Axial slice 173 of 209 of a chest CT (slice 1 is the lowest), reconstructed with the STANDARD kernel at 120 kVp; 1.25 mm slice thickness and 355 mm image width.
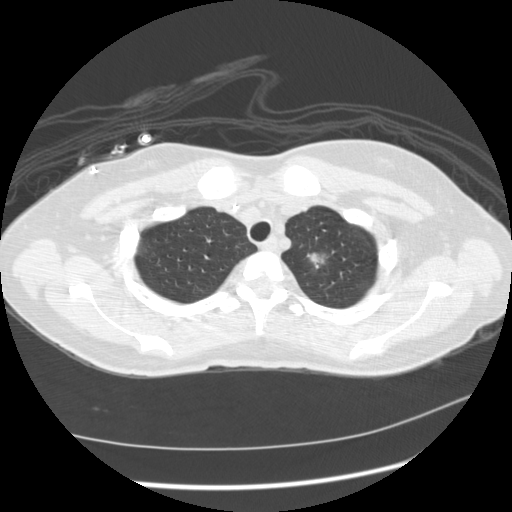
Pulmonary nodule at left=305, top=251, right=331, bottom=271 (box = the union of the readers' outlines on this slice), outlined by all four readers; longest diameter on this slice 11.8–18.4 mm across the four outlines. Ratings across the readers, for the whole nodule: texture from 4/5 to 5/5 (solid) across the four readers; margin from 3/5 to 4/5 across the four readers; sphericity from 2/5 to 5/5 (round) across the four readers; calcification absent, all four readers agreeing; internal structure soft tissue from all four readers; subtlety 5/5 from all four readers; malignancy likelihood rated between 3 and 5 out of 5 by the four readers. Scale key (1–5): texture non-solid→solid, margin indistinct→circumscribed, sphericity linear→round, subtlety extremely subtle→obvious, malignancy likelihood highly unlikely→highly suspicious of cancer. Box edges are in pixels from the top-left corner of the image.